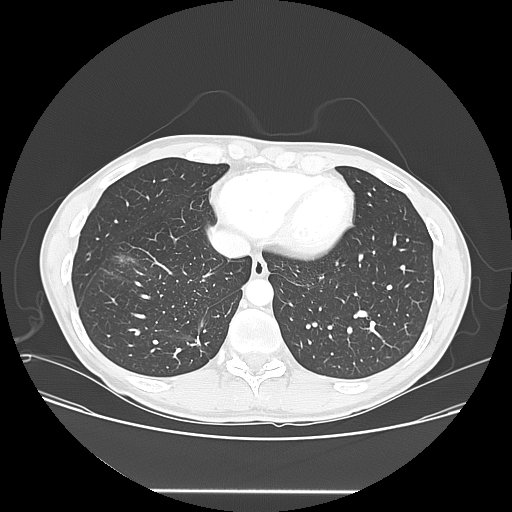
Axial chest CT slice 51 of 150 (counted from the lowest slice); tube voltage 120 kVp, convolution kernel LUNG; slices 2.50 mm thick, image width 400 mm.
None of the four readers outlined a nodule of 3 mm or more on this slice.